Axial slice 175 of 250 of a chest CT (slice 1 is the lowest), reconstructed with the B45f kernel at 120 kVp; 1.00 mm slice thickness and 290 mm image width.
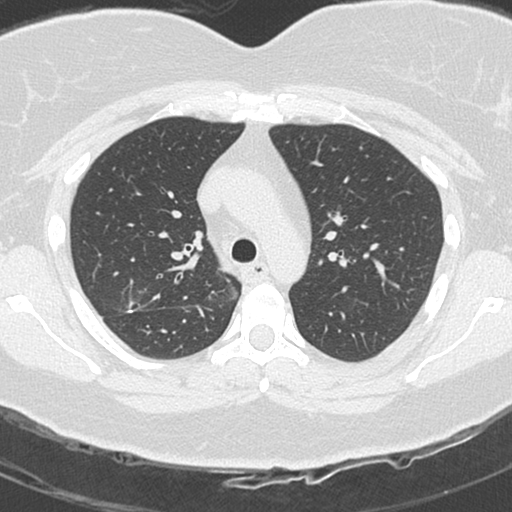
No nodule 3 mm or larger was outlined here by any reader.